Axial slice 150 of 417 of a chest CT (slice 1 is the lowest), reconstructed with the STANDARD kernel at 120 kVp; 1.25 mm slice thickness and 360 mm image width.
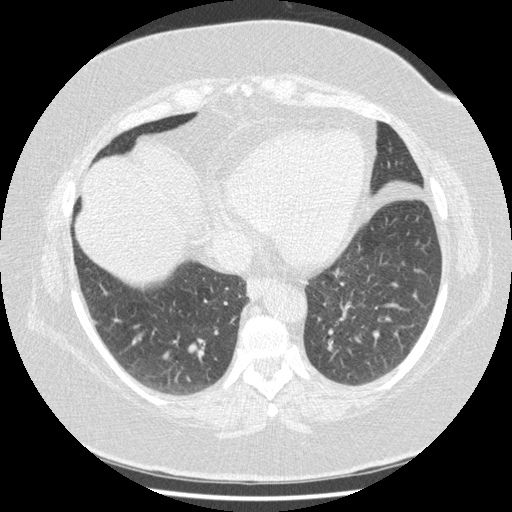
Pulmonary nodule outlined by one of the four readers; box left=93, top=320, right=98, bottom=325 (that reader's outline on this slice); longest diameter on this slice 4.5 mm. That reader's ratings, for the whole nodule: texture 5/5 (solid); margin 5/5 (circumscribed); sphericity 4/5; calcification absent; internal structure soft tissue; subtlety 5/5; malignancy likelihood 3/5. Scale key (1–5): texture non-solid→solid, margin indistinct→circumscribed, sphericity linear→round, subtlety extremely subtle→obvious, malignancy likelihood highly unlikely→highly suspicious of cancer. Box edges are in pixels from the top-left corner of the image.